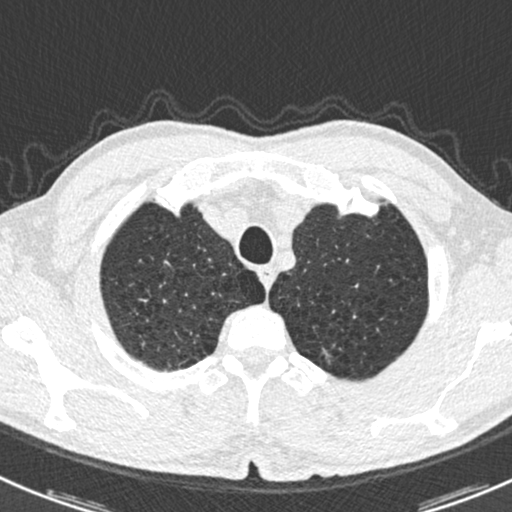
Chest CT, axial plane, 120 kVp, kernel B30f. Slice 484/538 from the bottom of the scan; thickness 0.75 mm; image width 310 mm.
Pulmonary nodule at left=324, top=353, right=331, bottom=364 (box = that reader's outline on this slice), outlined by one of the four readers; longest diameter on this slice 7.6 mm. Ratings by that reader, for the whole nodule: texture 2/5; margin 1/5 (indistinct); sphericity 2/5; calcification absent; internal structure soft tissue; subtlety 2/5; malignancy likelihood 4/5. Scale key (1–5): texture non-solid→solid, margin indistinct→circumscribed, sphericity linear→round, subtlety extremely subtle→obvious, malignancy likelihood highly unlikely→highly suspicious of cancer. Box edges are in pixels from the top-left corner of the image.